One axial slice (61 of 280, counting up from the lowest) of a chest CT acquired at 140 kVp with the D kernel; the image is 410 mm wide and the slice is 1.00 mm thick.
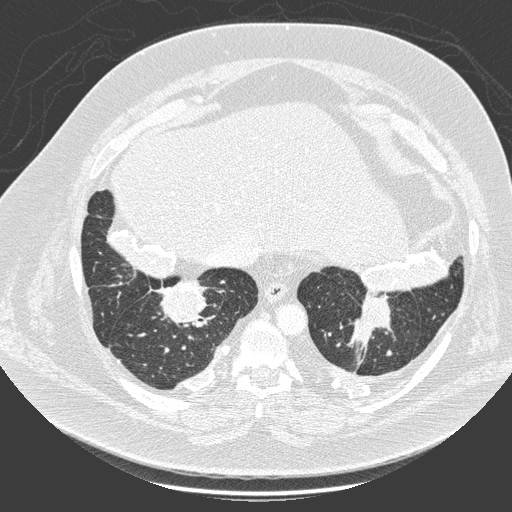
Pulmonary nodule, outlined by one of the four readers. Box on this slice left=161, top=283, right=206, bottom=324, that reader's outline on this slice; longest diameter on this slice 40.2 mm. Ratings by that reader, for the whole nodule: texture 5/5 (solid); margin 4/5; sphericity 5/5 (round); calcification non-central calcification; internal structure soft tissue; subtlety 5/5; malignancy likelihood 5/5. Scale key (1–5): texture non-solid→solid, margin indistinct→circumscribed, sphericity linear→round, subtlety extremely subtle→obvious, malignancy likelihood highly unlikely→highly suspicious of cancer. Box edges are in pixels from the top-left corner of the image.